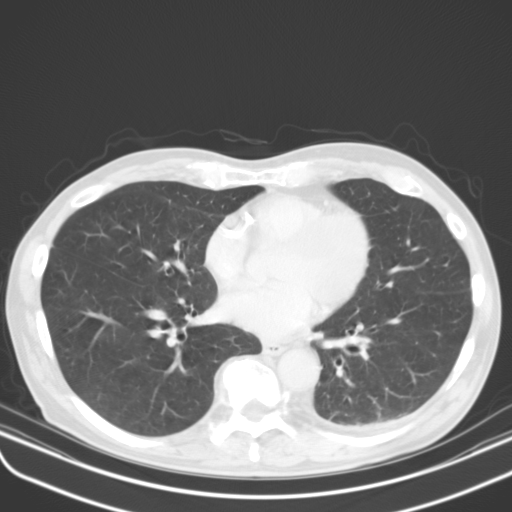
One axial slice (67 of 135, counting up from the lowest) of a chest CT acquired at 130 kVp with the B31s kernel; the image is 364 mm wide and the slice is 3.00 mm thick.
No nodule of 3 mm or larger was outlined by any of the four readers on this slice.